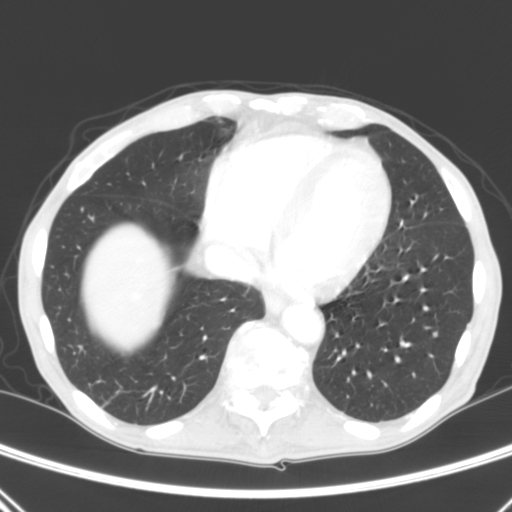
Axial chest CT slice 83 of 290 (counted from the lowest slice); tube voltage 120 kVp, convolution kernel B; slices 2.00 mm thick, image width 327 mm.
Pulmonary nodule outlined by three of the four readers; box left=432, top=330, right=440, bottom=338 (the union of the readers' outlines on this slice); longest diameter on this slice 4.9 mm on average over the three outlines (4.3–5.9 mm). The readers' prevailing ratings and who disagreed, for the whole nodule: texture 5/5 (solid) by two of three readers; the rest gave 3/5 (part-solid) (one); most readers (two of three) put margin at 5/5 (circumscribed), others 2/5 (one); most readers (two of three) put sphericity at 4/5, others 3/5 (ovoid) (one); calcification absent, all three readers agreeing; internal structure soft tissue from all three readers; most readers (two of three) put subtlety at 4/5, others 5/5 (one); malignancy likelihood 3/5 by two of three readers; the rest gave 2/5 (one). Scale key (1–5): texture non-solid→solid, margin indistinct→circumscribed, sphericity linear→round, subtlety extremely subtle→obvious, malignancy likelihood highly unlikely→highly suspicious of cancer. Box edges are in pixels from the top-left corner of the image.